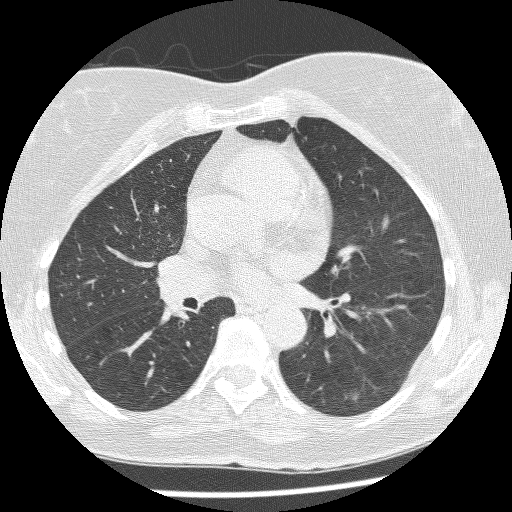
Axial slice 137 of 253 of a chest CT (slice 1 is the lowest), reconstructed with the BONE kernel at 120 kVp; 1.25 mm slice thickness and 308 mm image width.
Pulmonary nodule outlined by three of the four readers; box left=349, top=390, right=362, bottom=403 (the union of the readers' outlines on this slice); median longest diameter on this slice 7.0 mm (readers' outlines 4.3–7.6 mm). Ratings, median across the readers with their spread, for the whole nodule: texture 1/5 (non-solid) at the median of three readers, spread 1/5 (non-solid) to 3/5 (part-solid); median margin 1/5 (indistinct) (readers ranged 1/5 (indistinct) to 4/5); sphericity 4/5 at the median of three readers, spread 3/5 (ovoid) to 4/5; calcification absent from all three readers; internal structure soft tissue from all three readers; subtlety 4/5 at the median of three readers, spread 3–4; median malignancy likelihood 3/5 (readers ranged 3–5). Scale key (1–5): texture non-solid→solid, margin indistinct→circumscribed, sphericity linear→round, subtlety extremely subtle→obvious, malignancy likelihood highly unlikely→highly suspicious of cancer. Box edges are in pixels from the top-left corner of the image.